Axial slice 281 of 461 of a chest CT (slice 1 is the lowest), reconstructed with the STANDARD kernel at 120 kVp; 1.25 mm slice thickness and 300 mm image width.
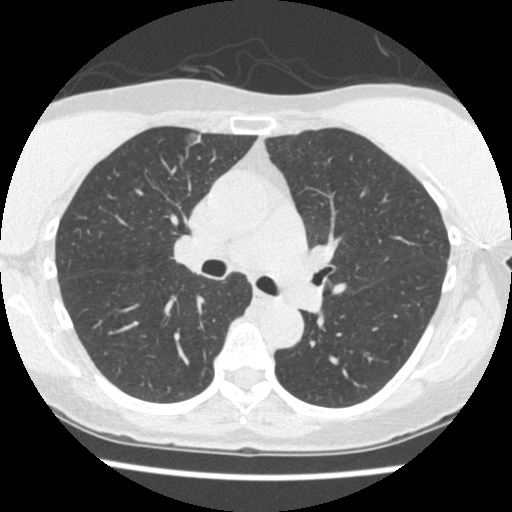
None of the four readers outlined a nodule of 3 mm or more on this slice.